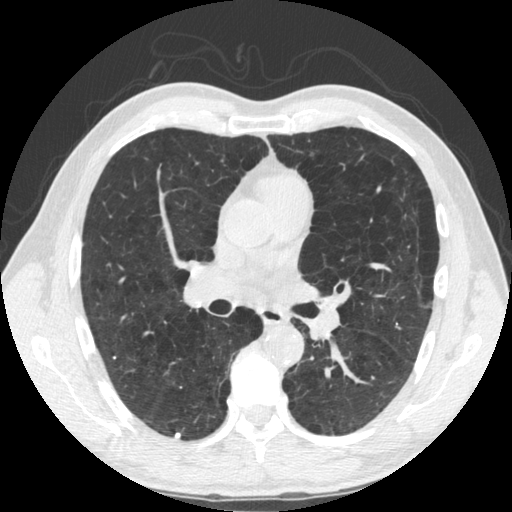
One axial slice (295 of 535, counting up from the lowest) of a chest CT acquired at 120 kVp with the STANDARD kernel; the image is 340 mm wide and the slice is 1.25 mm thick.
Pulmonary nodule, outlined by two of the four readers. Box on this slice left=174, top=433, right=181, bottom=438, the union of the readers' outlines on this slice; longest diameter on this slice 4.5 mm on average over the two outlines (3.8–5.2 mm). Ratings, by the readers' most common answer with dissent counted, for the whole nodule: texture 5/5 (solid) from both readers; margin split among the readers: 4/5 (one), 5/5 (circumscribed) (one); sphericity 5/5 (round), both readers agreeing; calcification solid calcification, both readers agreeing; internal structure soft tissue from both readers; subtlety split among the readers: 4/5 (one), 5/5 (one); malignancy likelihood 1/5, both readers agreeing. Scale key (1–5): texture non-solid→solid, margin indistinct→circumscribed, sphericity linear→round, subtlety extremely subtle→obvious, malignancy likelihood highly unlikely→highly suspicious of cancer. Box edges are in pixels from the top-left corner of the image.